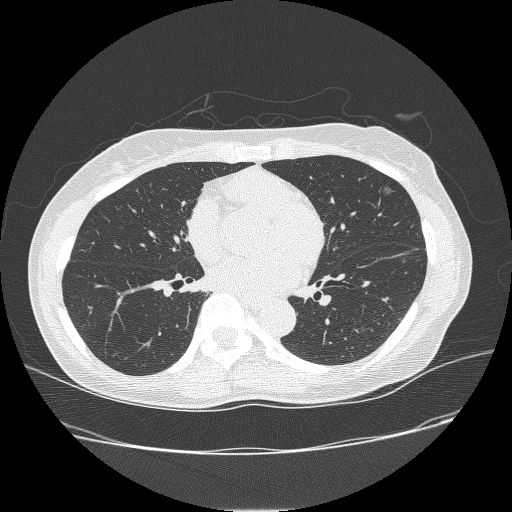
One axial slice (125 of 238, counting up from the lowest) of a chest CT acquired at 120 kVp with the BONE kernel; the image is 360 mm wide and the slice is 1.25 mm thick.
Pulmonary nodule, outlined by all four readers. Box on this slice left=378, top=186, right=392, bottom=196, the union of the readers' outlines on this slice; longest diameter on this slice 7.7 mm on average over the four outlines (6.7–9.4 mm). Ratings, by the readers' most common answer with dissent counted, for the whole nodule: most readers (three of four) put texture at 1/5 (non-solid), others 3/5 (part-solid) (one); most readers (three of four) put margin at 1/5 (indistinct), others 5/5 (circumscribed) (one); sphericity 4/5 by two of four readers; the rest gave 3/5 (ovoid) (one), 5/5 (round) (one); calcification absent from all four readers; internal structure soft tissue from all four readers; subtlety 4/5 by two of four readers; the rest gave 2/5 (one), 3/5 (one); malignancy likelihood 4/5 by two of four readers; the rest gave 2/5 (one), 3/5 (one). Scale key (1–5): texture non-solid→solid, margin indistinct→circumscribed, sphericity linear→round, subtlety extremely subtle→obvious, malignancy likelihood highly unlikely→highly suspicious of cancer. Box edges are in pixels from the top-left corner of the image.